One axial slice (92 of 186, counting up from the lowest) of a chest CT acquired at 120 kVp with the B30f kernel; the image is 300 mm wide and the slice is 2.00 mm thick.
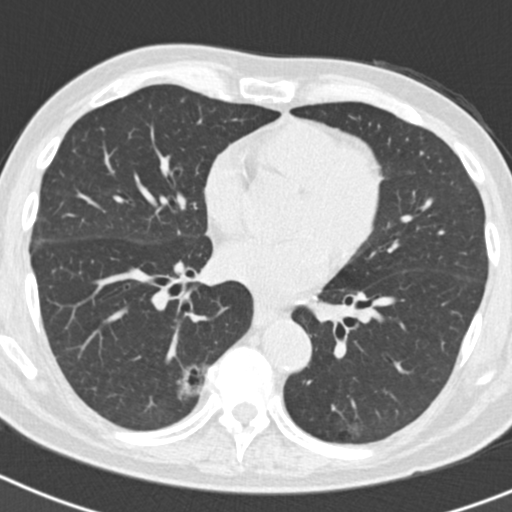
Pulmonary nodule outlined by one of the four readers; box left=175, top=363, right=209, bottom=398 (that reader's outline on this slice); longest diameter on this slice 27.4 mm. Ratings by that reader, for the whole nodule: texture 1/5 (non-solid); margin 2/5; sphericity 4/5; calcification absent; internal structure soft tissue; subtlety 5/5; malignancy likelihood 3/5. Scale key (1–5): texture non-solid→solid, margin indistinct→circumscribed, sphericity linear→round, subtlety extremely subtle→obvious, malignancy likelihood highly unlikely→highly suspicious of cancer. Box edges are in pixels from the top-left corner of the image.